Chest CT, axial plane, 120 kVp, kernel STANDARD. Slice 106/133 from the bottom of the scan; thickness 2.50 mm; image width 340 mm.
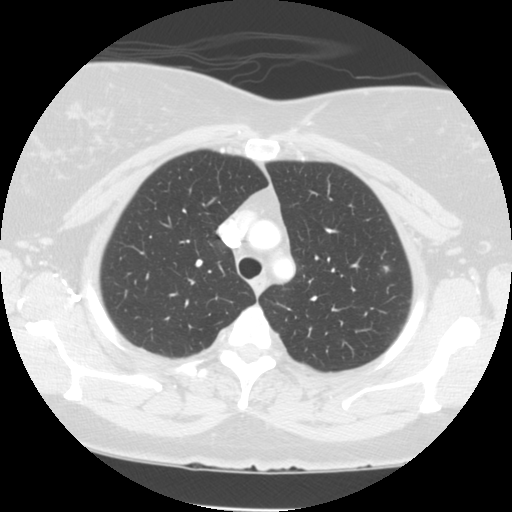
Pulmonary nodule at left=383, top=265, right=389, bottom=271 (box = the union of the readers' outlines on this slice), outlined by two of the four readers; longest diameter on this slice 4.5 mm on average over the two outlines (4.3–4.8 mm). The readers' prevailing ratings and who disagreed, for the whole nodule: texture split among the readers: 2/5 (one), 5/5 (solid) (one); margin split among the readers: 3/5 (one), 4/5 (one); sphericity 3/5 (ovoid), both readers agreeing; calcification absent, both readers agreeing; internal structure soft tissue from both readers; subtlety split among the readers: 3/5 (one), 4/5 (one); malignancy likelihood 3/5 from both readers. Scale key (1–5): texture non-solid→solid, margin indistinct→circumscribed, sphericity linear→round, subtlety extremely subtle→obvious, malignancy likelihood highly unlikely→highly suspicious of cancer. Box edges are in pixels from the top-left corner of the image.